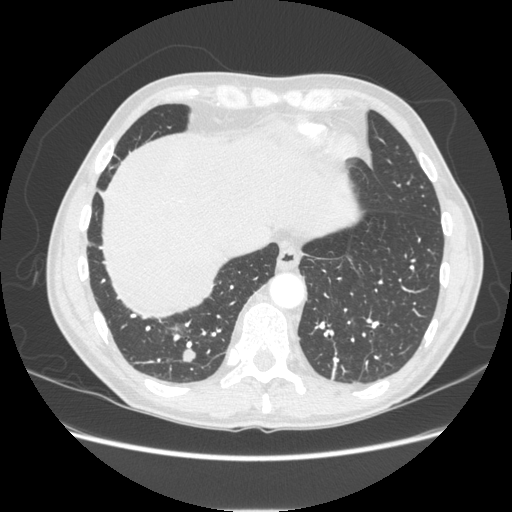
Slice 64/253 of a chest CT, counting up from the lowest; image width 380 mm, slice thickness 1.25 mm. Pulmonary nodule outlined by all four readers; box left=183, top=341, right=196, bottom=363 (the union of the readers' outlines on this slice); longest diameter on this slice 12.6 mm on average over the four outlines (11.1–16.4 mm). Ratings, by the readers' most common answer with dissent counted, for the whole nodule: texture 5/5 (solid) from all four readers; margin 5/5 (circumscribed) from all four readers; sphericity 5/5 (round) by three of four readers; the rest gave 4/5 (one); calcification absent, all four readers agreeing; internal structure soft tissue from all four readers; subtlety 5/5 by two of four readers; the rest gave 3/5 (one), 4/5 (one); malignancy likelihood split among the readers: 2/5 (one), 3/5 (one), 4/5 (one), 5/5 (one). Scale key (1–5): texture non-solid→solid, margin indistinct→circumscribed, sphericity linear→round, subtlety extremely subtle→obvious, malignancy likelihood highly unlikely→highly suspicious of cancer. Box edges are in pixels from the top-left corner of the image.
Acquired at 120 kVp and reconstructed with the STANDARD kernel.